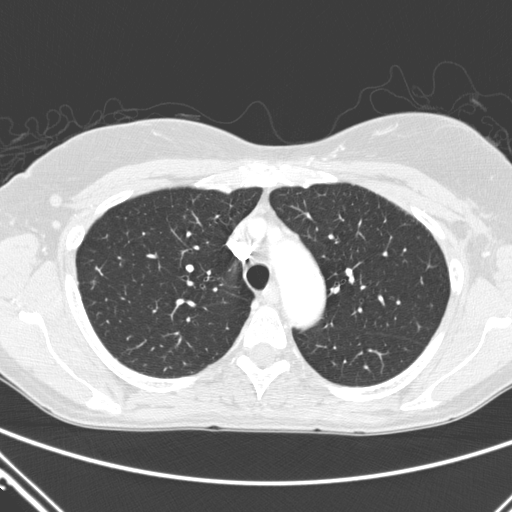
Slice 341/411 of a chest CT, counting up from the lowest; image width 335 mm, slice thickness 2.00 mm. Pulmonary nodule outlined by two of the four readers, one of them on this slice; box left=92, top=281, right=96, bottom=284 (the one reader's outline on this slice); longest diameter on this slice 2.9 mm. Median ratings and the readers' spread, for the whole nodule: texture 5/5 (solid) from both readers; margin 4.5/5 at the median of two readers, spread 4/5 to 5/5 (circumscribed); median sphericity 4.5/5 (readers ranged 4/5 to 5/5 (round)); calcification absent from both readers; internal structure soft tissue, both readers agreeing; median subtlety 3/5 (readers ranged 2–4); malignancy likelihood 2/5 at the median of two readers, spread 1–3. Scale key (1–5): texture non-solid→solid, margin indistinct→circumscribed, sphericity linear→round, subtlety extremely subtle→obvious, malignancy likelihood highly unlikely→highly suspicious of cancer. Box edges are in pixels from the top-left corner of the image.
Scan settings: 120 kVp, D reconstruction kernel.